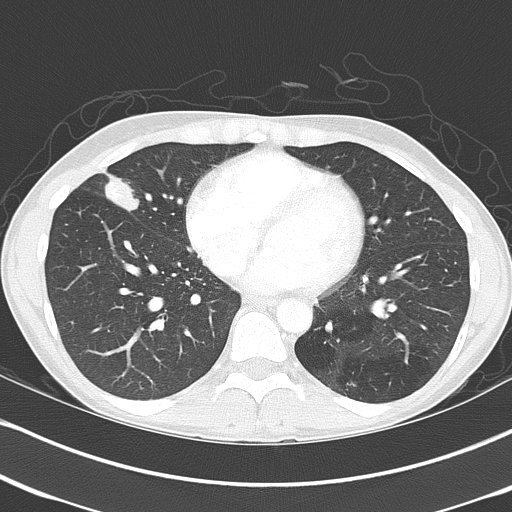
Slice 171/368 of a chest CT, counting up from the lowest; image width 319 mm, slice thickness 2.00 mm. Pulmonary nodule at left=104, top=173, right=140, bottom=212 (box = the union of the readers' outlines on this slice), outlined by all four readers; longest diameter on this slice 28.2 mm on average over the four outlines (26.9–29.6 mm). The readers' prevailing ratings and who disagreed, for the whole nodule: texture 5/5 (solid), all four readers agreeing; margin 4/5 by two of four readers; the rest gave 2/5 (one), 5/5 (circumscribed) (one); most readers (three of four) put sphericity at 3/5 (ovoid), others 2/5 (one); calcification split among the readers: laminated calcification (one), absent (one), popcorn calcification (one), non-central calcification (one); internal structure soft tissue from all four readers; subtlety 5/5 from all four readers; malignancy likelihood split among the readers: 1/5 (one), 2/5 (one), 4/5 (one), 5/5 (one). Scale key (1–5): texture non-solid→solid, margin indistinct→circumscribed, sphericity linear→round, subtlety extremely subtle→obvious, malignancy likelihood highly unlikely→highly suspicious of cancer. Box edges are in pixels from the top-left corner of the image.
Acquired at 120 kVp and reconstructed with the B70f kernel.